One axial slice (272 of 557, counting up from the lowest) of a chest CT acquired at 120 kVp with the STANDARD kernel; the image is 360 mm wide and the slice is 1.25 mm thick.
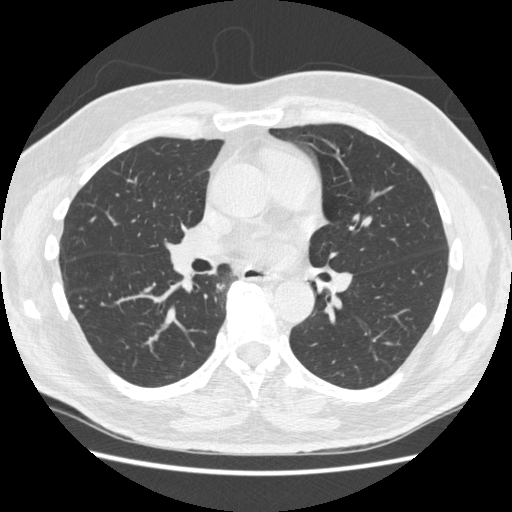
Pulmonary nodule outlined by two of the four readers; box left=77, top=305, right=84, bottom=309 (the union of the readers' outlines on this slice); longest diameter on this slice 3.8–5.7 mm across the two outlines. The readers' ratings, as ranges where they differ, for the whole nodule: texture 5/5 (solid), both readers agreeing; margin 5/5 (circumscribed), both readers agreeing; sphericity from 4/5 to 5/5 (round) across the two readers; calcification absent from both readers; internal structure soft tissue from both readers; subtlety from 1/5 to 4/5 across the two readers; malignancy likelihood 2–3/5 (the readers disagree). Scale key (1–5): texture non-solid→solid, margin indistinct→circumscribed, sphericity linear→round, subtlety extremely subtle→obvious, malignancy likelihood highly unlikely→highly suspicious of cancer. Box edges are in pixels from the top-left corner of the image.